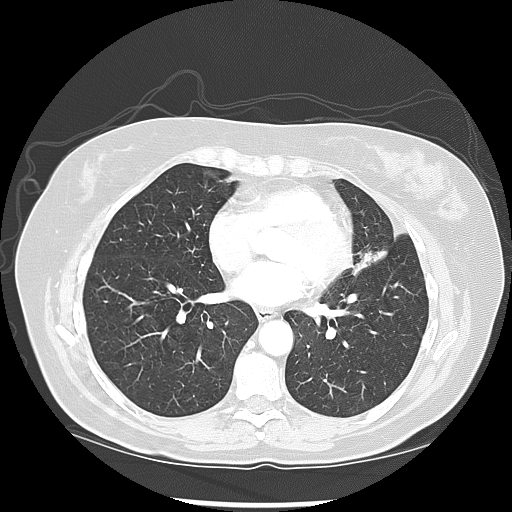
Axial slice 65 of 133 of a chest CT (slice 1 is the lowest), reconstructed with the LUNG kernel at 120 kVp; 2.50 mm slice thickness and 360 mm image width.
Pulmonary nodule outlined by three of the four readers, one of them on this slice; box left=354, top=251, right=385, bottom=275 (the one reader's outline on this slice); longest diameter on this slice 27.6 mm. The readers' ratings, as ranges where they differ, for the whole nodule: texture 5/5 (solid) from all three readers; margin from 3/5 to 4/5 across the three readers; sphericity 3/5 (ovoid) from all three readers; calcification absent from all three readers; internal structure soft tissue from all three readers; subtlety 5/5 from all three readers; malignancy likelihood 5/5 from all three readers. Scale key (1–5): texture non-solid→solid, margin indistinct→circumscribed, sphericity linear→round, subtlety extremely subtle→obvious, malignancy likelihood highly unlikely→highly suspicious of cancer. Box edges are in pixels from the top-left corner of the image.